Chest CT, axial plane, 120 kVp, kernel B45f. Slice 199/348 from the bottom of the scan; thickness 1.00 mm; image width 360 mm.
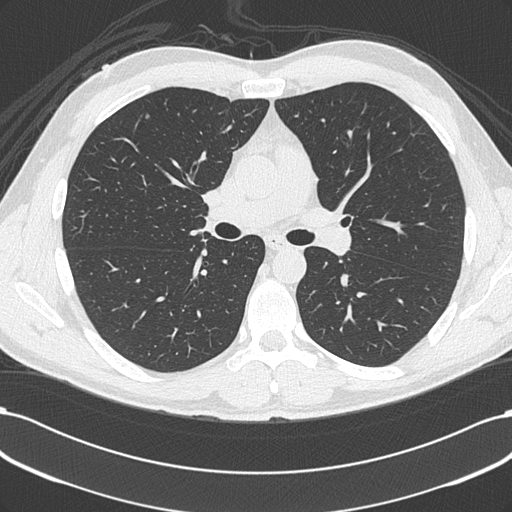
Pulmonary nodule, outlined by one of the four readers. Box on this slice left=145, top=113, right=149, bottom=118, that reader's outline on this slice; longest diameter on this slice 4.1 mm. Ratings by that reader, for the whole nodule: texture 5/5 (solid); margin 5/5 (circumscribed); sphericity 5/5 (round); calcification absent; internal structure soft tissue; subtlety 4/5; malignancy likelihood 2/5. Scale key (1–5): texture non-solid→solid, margin indistinct→circumscribed, sphericity linear→round, subtlety extremely subtle→obvious, malignancy likelihood highly unlikely→highly suspicious of cancer. Box edges are in pixels from the top-left corner of the image.